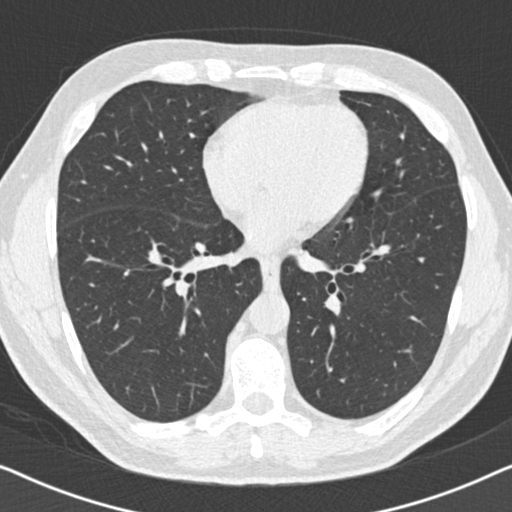
Axial chest CT slice 93 of 204 (counted from the lowest slice); tube voltage 120 kVp, convolution kernel B30f; slices 2.00 mm thick, image width 330 mm.
None of the four readers outlined a nodule of 3 mm or more on this slice.